Axial chest CT slice 375 of 490 (counted from the lowest slice); tube voltage 120 kVp, convolution kernel STANDARD; slices 1.25 mm thick, image width 280 mm.
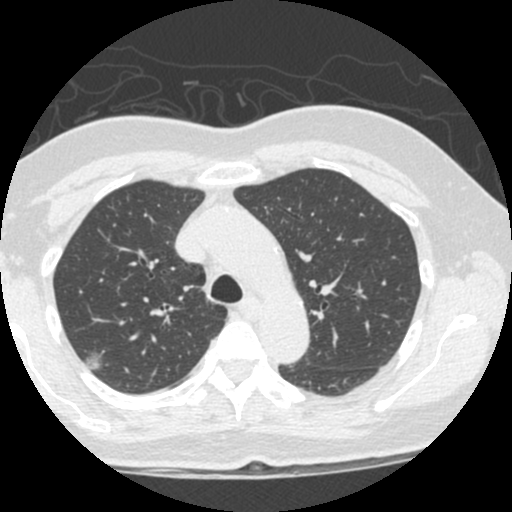
Pulmonary nodule outlined by three of the four readers; box left=84, top=348, right=103, bottom=371 (the union of the readers' outlines on this slice); the three outlines give a longest diameter on this slice between 10.0 and 14.2 mm. The readers' ratings, as ranges where they differ, for the whole nodule: texture from 1/5 (non-solid) to 5/5 (solid) across the three readers; margin from 2/5 to 4/5 across the three readers; sphericity from 3/5 (ovoid) to 5/5 (round) across the three readers; calcification absent, all three readers agreeing; internal structure soft tissue, all three readers agreeing; subtlety rated between 1 and 5 out of 5 by the three readers; malignancy likelihood 2–5/5 (the readers disagree). Scale key (1–5): texture non-solid→solid, margin indistinct→circumscribed, sphericity linear→round, subtlety extremely subtle→obvious, malignancy likelihood highly unlikely→highly suspicious of cancer. Box edges are in pixels from the top-left corner of the image.